One axial slice (201 of 347, counting up from the lowest) of a chest CT acquired at 120 kVp with the B45f kernel; the image is 320 mm wide and the slice is 1.00 mm thick.
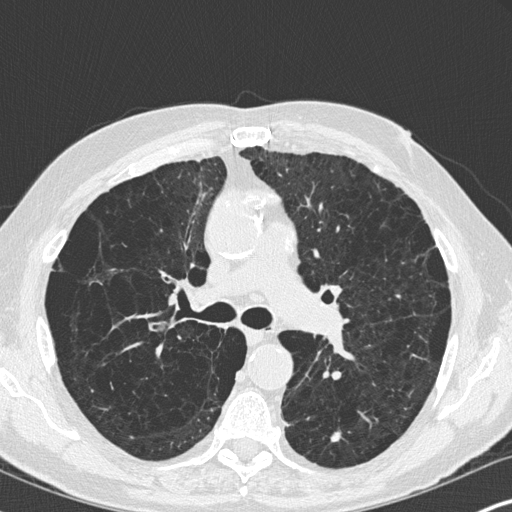
Pulmonary nodule outlined by all four readers; box left=330, top=430, right=344, bottom=442 (the union of the readers' outlines on this slice); longest diameter on this slice 8.0–10.2 mm across the four outlines. The readers' ratings, as ranges where they differ, for the whole nodule: texture from 4/5 to 5/5 (solid) across the four readers; margin from 2/5 to 5/5 (circumscribed) across the four readers; sphericity from 2/5 to 4/5 across the four readers; calcification absent, all four readers agreeing; internal structure soft tissue from all four readers; subtlety rated between 4 and 5 out of 5 by the four readers; malignancy likelihood from 3/5 to 4/5 across the four readers. Scale key (1–5): texture non-solid→solid, margin indistinct→circumscribed, sphericity linear→round, subtlety extremely subtle→obvious, malignancy likelihood highly unlikely→highly suspicious of cancer. Box edges are in pixels from the top-left corner of the image.